One axial slice (57 of 118, counting up from the lowest) of a chest CT acquired at 120 kVp with the B31f kernel; the image is 362 mm wide and the slice is 3.00 mm thick.
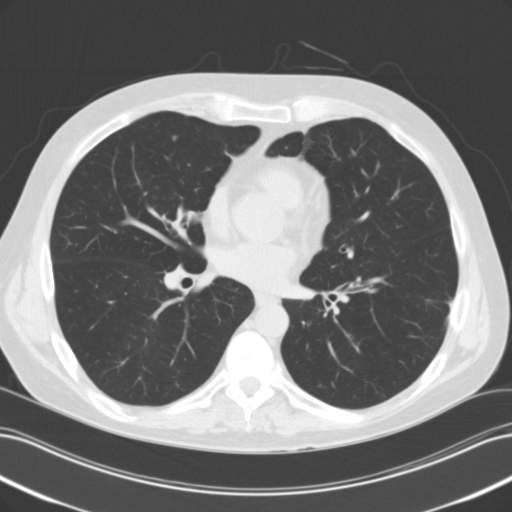
Pulmonary nodule, outlined by three of the four readers. Box on this slice left=171, top=134, right=178, bottom=142, the union of the readers' outlines on this slice; the three outlines give a longest diameter on this slice between 3.5 and 6.0 mm. The readers' ratings, as ranges where they differ, for the whole nodule: texture from 4/5 to 5/5 (solid) across the three readers; margin from 3/5 to 4/5 across the three readers; sphericity 4/5, all three readers agreeing; calcification absent, all three readers agreeing; internal structure soft tissue, all three readers agreeing; subtlety rated between 1 and 5 out of 5 by the three readers; malignancy likelihood 2–3/5 (the readers disagree). Scale key (1–5): texture non-solid→solid, margin indistinct→circumscribed, sphericity linear→round, subtlety extremely subtle→obvious, malignancy likelihood highly unlikely→highly suspicious of cancer. Box edges are in pixels from the top-left corner of the image.